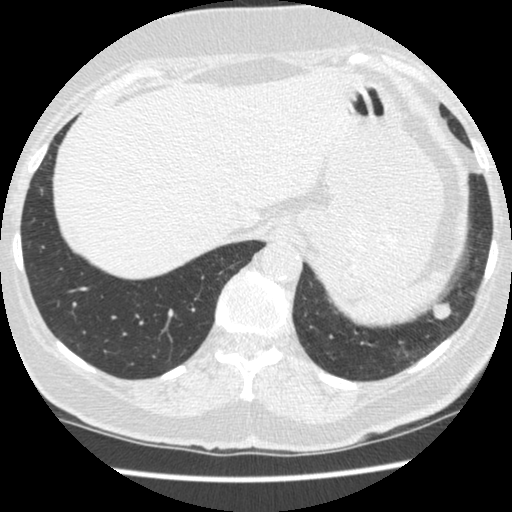
Axial chest CT slice 94 of 481 (counted from the lowest slice); tube voltage 120 kVp, convolution kernel STANDARD; slices 1.25 mm thick, image width 310 mm.
Pulmonary nodule, outlined by all four readers. Box on this slice left=431, top=302, right=452, bottom=320, the union of the readers' outlines on this slice; longest diameter on this slice 12.9 mm on average over the four outlines (11.9–14.4 mm). Ratings, by the readers' most common answer with dissent counted, for the whole nodule: texture 5/5 (solid) from all four readers; margin split among the readers: 4/5 (two), 5/5 (circumscribed) (two); most readers (three of four) put sphericity at 4/5, others 5/5 (round) (one); calcification absent, all four readers agreeing; internal structure soft tissue from all four readers; most readers (three of four) put subtlety at 5/5, others 4/5 (one); malignancy likelihood split among the readers: 2/5 (one), 3/5 (one), 4/5 (one), 5/5 (one). Scale key (1–5): texture non-solid→solid, margin indistinct→circumscribed, sphericity linear→round, subtlety extremely subtle→obvious, malignancy likelihood highly unlikely→highly suspicious of cancer. Box edges are in pixels from the top-left corner of the image.